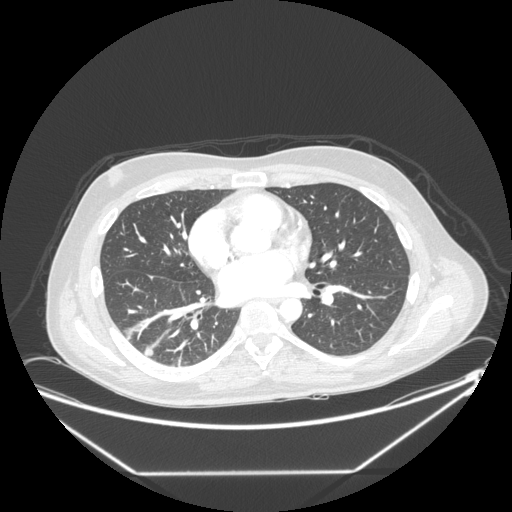
One axial slice (119 of 246, counting up from the lowest) of a chest CT acquired at 120 kVp with the STANDARD kernel; the image is 440 mm wide and the slice is 1.25 mm thick.
Pulmonary nodule outlined by all four readers; box left=143, top=346, right=154, bottom=357 (the union of the readers' outlines on this slice); median longest diameter on this slice 9.6 mm (readers' outlines 8.5–11.0 mm). Median ratings and the readers' spread, for the whole nodule: texture 5/5 (solid), all four readers agreeing; margin 4.5/5 at the median of four readers, spread 4/5 to 5/5 (circumscribed); sphericity 4.5/5 at the median of four readers, spread 3/5 (ovoid) to 5/5 (round); calcification absent, all four readers agreeing; internal structure soft tissue from all four readers; subtlety 3.5/5 at the median of four readers, spread 3–4; median malignancy likelihood 3/5 (readers ranged 2–3). Scale key (1–5): texture non-solid→solid, margin indistinct→circumscribed, sphericity linear→round, subtlety extremely subtle→obvious, malignancy likelihood highly unlikely→highly suspicious of cancer. Box edges are in pixels from the top-left corner of the image.